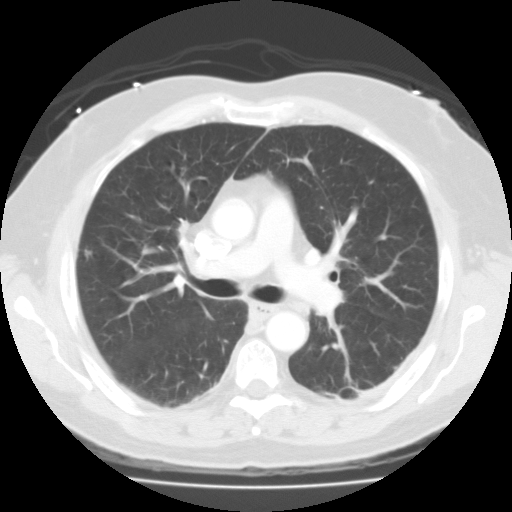
Chest CT, axial plane, 135 kVp, kernel FC01. Slice 70/115 from the bottom of the scan; thickness 3.00 mm; image width 373 mm.
Pulmonary nodule, outlined by one of the four readers. Box on this slice left=85, top=250, right=91, bottom=255, that reader's outline on this slice; longest diameter on this slice 5.3 mm. Ratings by that reader, for the whole nodule: texture 5/5 (solid); margin 3/5; sphericity 3/5 (ovoid); calcification solid calcification; internal structure soft tissue; subtlety 5/5; malignancy likelihood 3/5. Scale key (1–5): texture non-solid→solid, margin indistinct→circumscribed, sphericity linear→round, subtlety extremely subtle→obvious, malignancy likelihood highly unlikely→highly suspicious of cancer. Box edges are in pixels from the top-left corner of the image.